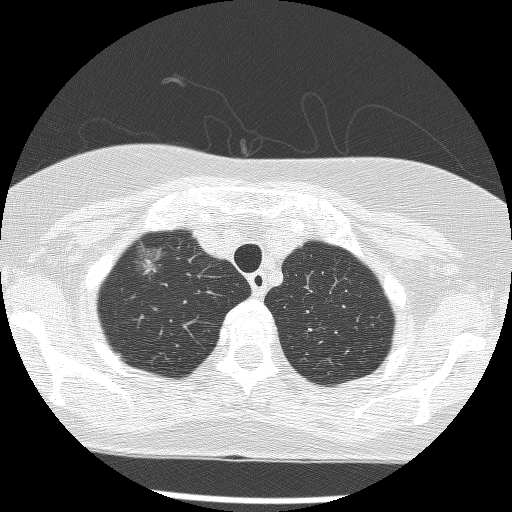
Axial chest CT slice 209 of 241 (counted from the lowest slice); 1.25 mm thick, image width 300 mm. Pulmonary nodule, outlined by all four readers. Box on this slice left=135, top=245, right=167, bottom=276, the union of the readers' outlines on this slice; longest diameter on this slice 19.9 mm on average over the four outlines (18.3–21.0 mm). Ratings, by the readers' most common answer with dissent counted, for the whole nodule: texture split among the readers: 1/5 (non-solid) (two), 2/5 (two); most readers (three of four) put margin at 2/5, others 3/5 (one); sphericity 3/5 (ovoid) by two of four readers; the rest gave 2/5 (one), 4/5 (one); calcification absent, all four readers agreeing; internal structure soft tissue, all four readers agreeing; subtlety split among the readers: 4/5 (two), 5/5 (two); malignancy likelihood 5/5 by three of four readers; the rest gave 3/5 (one). Scale key (1–5): texture non-solid→solid, margin indistinct→circumscribed, sphericity linear→round, subtlety extremely subtle→obvious, malignancy likelihood highly unlikely→highly suspicious of cancer. Box edges are in pixels from the top-left corner of the image.
Acquired at 120 kVp and reconstructed with the BONE kernel.